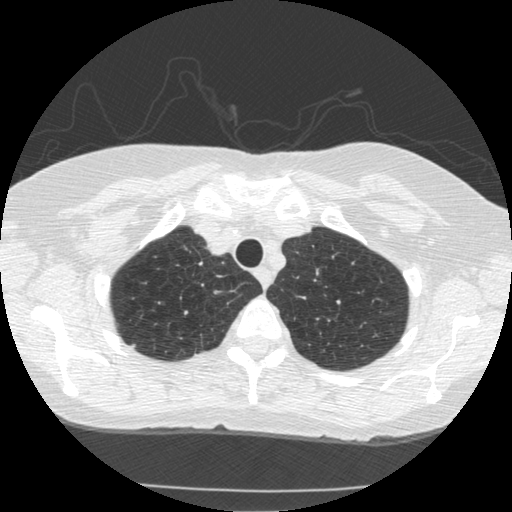
Chest CT, axial plane, 120 kVp, kernel STANDARD. Slice 431/519 from the bottom of the scan; thickness 1.25 mm; image width 330 mm.
Pulmonary nodule at left=130, top=344, right=135, bottom=349 (box = that reader's outline on this slice), outlined by one of the four readers; longest diameter on this slice 3.8 mm. That reader's ratings, for the whole nodule: texture 5/5 (solid); margin 4/5; sphericity 3/5 (ovoid); calcification absent; internal structure soft tissue; subtlety 5/5; malignancy likelihood 2/5. Scale key (1–5): texture non-solid→solid, margin indistinct→circumscribed, sphericity linear→round, subtlety extremely subtle→obvious, malignancy likelihood highly unlikely→highly suspicious of cancer. Box edges are in pixels from the top-left corner of the image.